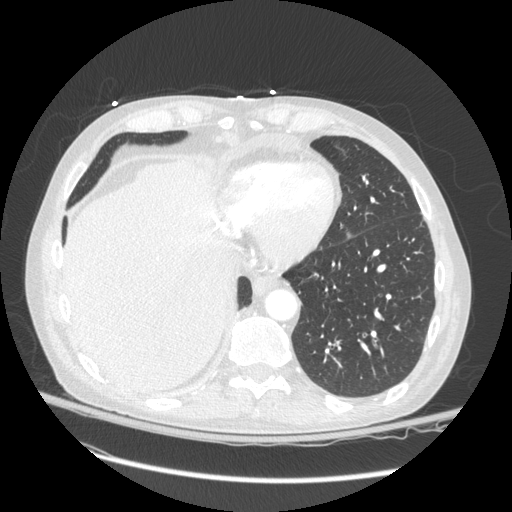
Axial chest CT slice 88 of 272 (counted from the lowest slice); tube voltage 120 kVp, convolution kernel STANDARD; slices 1.25 mm thick, image width 380 mm.
Pulmonary nodule, outlined by all four readers, two of them on this slice. Box on this slice left=346, top=232, right=354, bottom=239, the union of the readers' outlines on this slice; median longest diameter on this slice 4.8 mm (readers' outlines 2.7–7.0 mm). Median ratings and the readers' spread, for the whole nodule: texture 5/5 (solid), all four readers agreeing; margin 5/5 (circumscribed) from all four readers; median sphericity 3/5 (ovoid) (readers ranged 3/5 (ovoid) to 5/5 (round)); calcification absent, all four readers agreeing; internal structure soft tissue from all four readers; subtlety 3/5 from all four readers; malignancy likelihood 2/5 at the median of four readers, spread 1–3. Scale key (1–5): texture non-solid→solid, margin indistinct→circumscribed, sphericity linear→round, subtlety extremely subtle→obvious, malignancy likelihood highly unlikely→highly suspicious of cancer. Box edges are in pixels from the top-left corner of the image.